Chest CT, axial plane, 120 kVp, kernel STANDARD. Slice 106/301 from the bottom of the scan; thickness 1.25 mm; image width 350 mm.
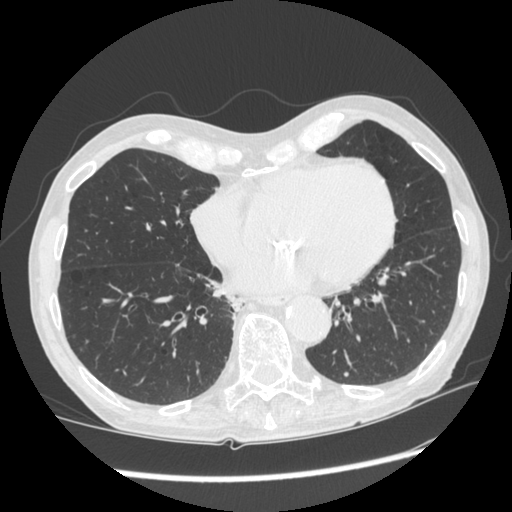
Pulmonary nodule outlined by one of the four readers; box left=344, top=372, right=349, bottom=377 (that reader's outline on this slice); longest diameter on this slice 4.0 mm. That reader's ratings, for the whole nodule: texture 5/5 (solid); margin 5/5 (circumscribed); sphericity 5/5 (round); calcification absent; internal structure soft tissue; subtlety 2/5; malignancy likelihood 2/5. Scale key (1–5): texture non-solid→solid, margin indistinct→circumscribed, sphericity linear→round, subtlety extremely subtle→obvious, malignancy likelihood highly unlikely→highly suspicious of cancer. Box edges are in pixels from the top-left corner of the image.